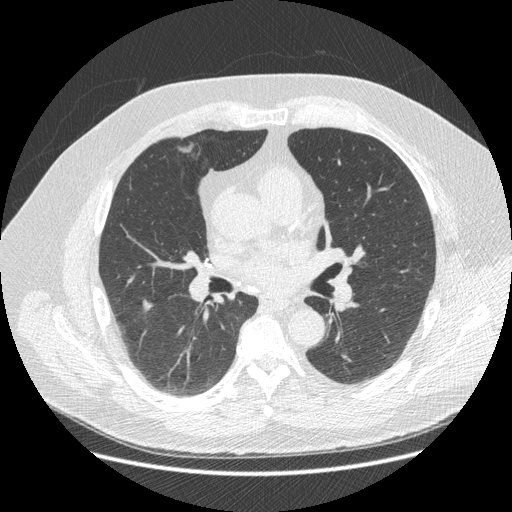
Axial slice 275 of 477 of a chest CT (slice 1 is the lowest), reconstructed with the STANDARD kernel at 120 kVp; 1.25 mm slice thickness and 400 mm image width.
Pulmonary nodule at left=142, top=300, right=153, bottom=311 (box = the union of the readers' outlines on this slice), outlined by all four readers, two of them on this slice; longest diameter on this slice 9.3 mm on average over the two outlines (9.1–9.5 mm). Ratings, by the readers' most common answer with dissent counted, for the whole nodule: texture 4/5 by two of four readers; the rest gave 1/5 (non-solid) (one), 5/5 (solid) (one); margin split among the readers: 2/5 (one), 3/5 (one), 4/5 (one), 5/5 (circumscribed) (one); sphericity 2/5 by two of four readers; the rest gave 3/5 (ovoid) (one), 4/5 (one); calcification absent, all four readers agreeing; internal structure soft tissue from all four readers; subtlety 5/5 by two of four readers; the rest gave 3/5 (one), 4/5 (one); malignancy likelihood 4/5 by two of four readers; the rest gave 2/5 (one), 3/5 (one). Scale key (1–5): texture non-solid→solid, margin indistinct→circumscribed, sphericity linear→round, subtlety extremely subtle→obvious, malignancy likelihood highly unlikely→highly suspicious of cancer. Box edges are in pixels from the top-left corner of the image.